Chest CT, axial plane, 120 kVp, kernel STANDARD. Slice 297/535 from the bottom of the scan; thickness 1.25 mm; image width 340 mm.
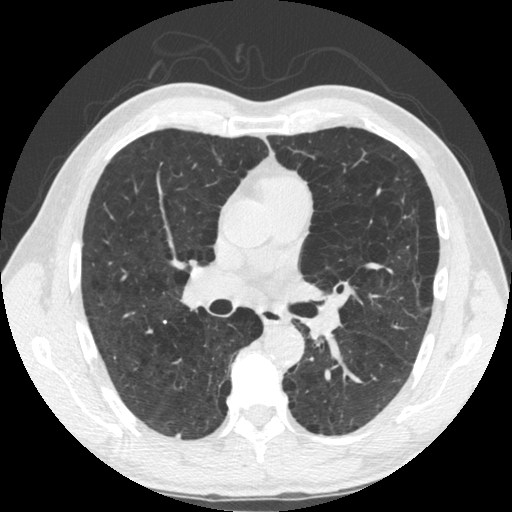
Pulmonary nodule outlined by two of the four readers; box left=175, top=433, right=180, bottom=438 (the union of the readers' outlines on this slice); median longest diameter on this slice 3.3 mm (readers' outlines 2.4–4.3 mm). Ratings, median across the readers with their spread, for the whole nodule: texture 5/5 (solid) from both readers; median margin 4.5/5 (readers ranged 4/5 to 5/5 (circumscribed)); sphericity 5/5 (round), both readers agreeing; calcification solid calcification from both readers; internal structure soft tissue from both readers; median subtlety 4.5/5 (readers ranged 4–5); malignancy likelihood 1/5, both readers agreeing. Scale key (1–5): texture non-solid→solid, margin indistinct→circumscribed, sphericity linear→round, subtlety extremely subtle→obvious, malignancy likelihood highly unlikely→highly suspicious of cancer. Box edges are in pixels from the top-left corner of the image.